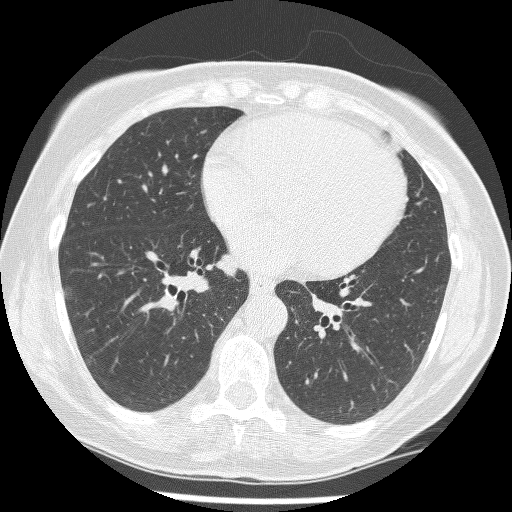
Chest CT, axial plane, 120 kVp, kernel BONE. Slice 108/241 from the bottom of the scan; thickness 1.25 mm; image width 302 mm.
Two pulmonary nodules on this slice, listed from the image's left to its right. (1) Pulmonary nodule outlined by two of the four readers; box left=63, top=284, right=75, bottom=301 (the union of the readers' outlines on this slice); median longest diameter on this slice 10.3 mm (readers' outlines 9.8–10.8 mm). Ratings, median across the readers with their spread, for the whole nodule: texture 1/5 (non-solid) from both readers; margin 1.5/5 at the median of two readers, spread 1/5 (indistinct) to 2/5; sphericity 2.5/5 at the median of two readers, spread 2/5 to 3/5 (ovoid); calcification absent, both readers agreeing; internal structure soft tissue, both readers agreeing; subtlety 1.5/5 at the median of two readers, spread 1–2; malignancy likelihood 3/5 from both readers. (2) Pulmonary nodule at left=84, top=354, right=93, bottom=364 (box = the union of the readers' outlines on this slice), outlined by two of the four readers; longest diameter on this slice 5.9–6.4 mm across the two outlines. The readers' ratings, as ranges where they differ, for the whole nodule: texture 1/5 (non-solid) from both readers; margin from 1/5 (indistinct) to 3/5 across the two readers; sphericity 4/5, both readers agreeing; calcification absent from both readers; internal structure soft tissue, both readers agreeing; subtlety from 1/5 to 3/5 across the two readers; malignancy likelihood 3/5, both readers agreeing. Scale key (1–5): texture non-solid→solid, margin indistinct→circumscribed, sphericity linear→round, subtlety extremely subtle→obvious, malignancy likelihood highly unlikely→highly suspicious of cancer. Box edges are in pixels from the top-left corner of the image.